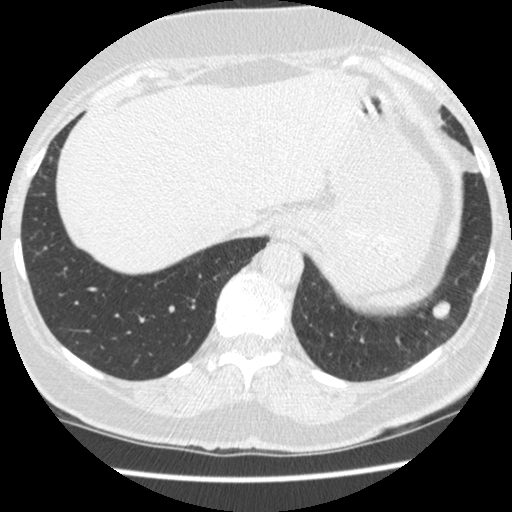
One axial slice (99 of 481, counting up from the lowest) of a chest CT acquired at 120 kVp with the STANDARD kernel; the image is 310 mm wide and the slice is 1.25 mm thick.
Pulmonary nodule outlined by all four readers; box left=432, top=300, right=453, bottom=320 (the union of the readers' outlines on this slice); longest diameter on this slice 13.4 mm on average over the four outlines (12.8–14.1 mm). Ratings, by the readers' most common answer with dissent counted, for the whole nodule: texture 5/5 (solid) from all four readers; margin split among the readers: 4/5 (two), 5/5 (circumscribed) (two); sphericity 4/5 by three of four readers; the rest gave 5/5 (round) (one); calcification absent from all four readers; internal structure soft tissue from all four readers; subtlety 5/5 by three of four readers; the rest gave 4/5 (one); malignancy likelihood split among the readers: 2/5 (one), 3/5 (one), 4/5 (one), 5/5 (one). Scale key (1–5): texture non-solid→solid, margin indistinct→circumscribed, sphericity linear→round, subtlety extremely subtle→obvious, malignancy likelihood highly unlikely→highly suspicious of cancer. Box edges are in pixels from the top-left corner of the image.